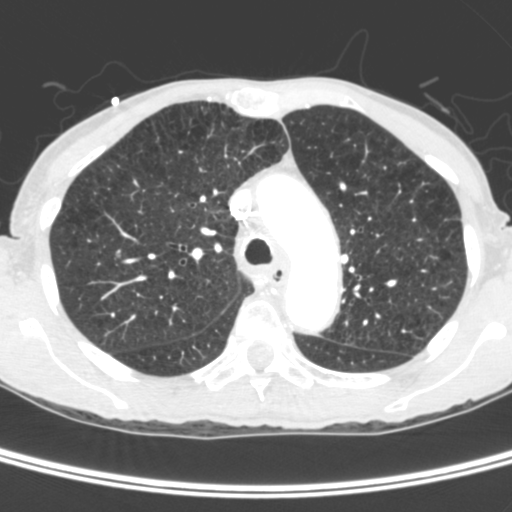
Chest CT, axial plane, 120 kVp, kernel C. Slice 274/400 from the bottom of the scan; thickness 1.50 mm; image width 270 mm.
Pulmonary nodule at left=115, top=250, right=120, bottom=257 (box = that reader's outline on this slice), outlined by one of the four readers; longest diameter on this slice 4.3 mm. Ratings by that reader, for the whole nodule: texture 5/5 (solid); margin 4/5; sphericity 4/5; calcification absent; internal structure soft tissue; subtlety 4/5; malignancy likelihood 3/5. Scale key (1–5): texture non-solid→solid, margin indistinct→circumscribed, sphericity linear→round, subtlety extremely subtle→obvious, malignancy likelihood highly unlikely→highly suspicious of cancer. Box edges are in pixels from the top-left corner of the image.